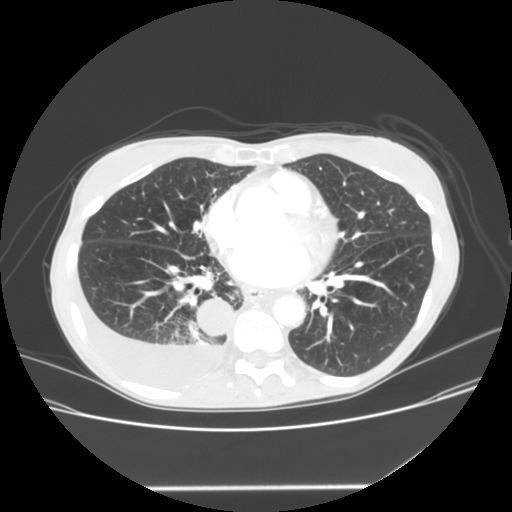
Slice 59/133 of a chest CT, counting up from the lowest; image width 360 mm, slice thickness 2.50 mm. Pulmonary nodule, outlined by two of the four readers. Box on this slice left=196, top=298, right=234, bottom=338, the union of the readers' outlines on this slice; median longest diameter on this slice 28.3 mm (readers' outlines 27.2–29.4 mm). Median ratings and the readers' spread, for the whole nodule: texture 4.5/5 at the median of two readers, spread 4/5 to 5/5 (solid); margin 5/5 (circumscribed), both readers agreeing; sphericity 4.5/5 at the median of two readers, spread 4/5 to 5/5 (round); calcification absent from both readers; internal structure soft tissue from both readers; subtlety 5/5, both readers agreeing; median malignancy likelihood 2.5/5 (readers ranged 2–3). Scale key (1–5): texture non-solid→solid, margin indistinct→circumscribed, sphericity linear→round, subtlety extremely subtle→obvious, malignancy likelihood highly unlikely→highly suspicious of cancer. Box edges are in pixels from the top-left corner of the image.
Scan settings: 120 kVp, STANDARD reconstruction kernel.